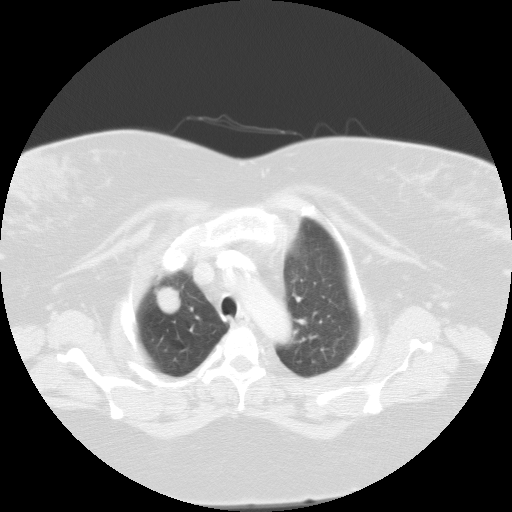
Axial chest CT slice 85 of 102 (counted from the lowest slice); tube voltage 135 kVp, convolution kernel FC01; slices 3.00 mm thick, image width 414 mm.
Pulmonary nodule at left=154, top=286, right=181, bottom=314 (box = the union of the readers' outlines on this slice), outlined by all four readers; longest diameter on this slice 24.4 mm on average over the four outlines (21.8–26.4 mm). Ratings, by the readers' most common answer with dissent counted, for the whole nodule: texture 5/5 (solid) from all four readers; margin 5/5 (circumscribed) from all four readers; sphericity split among the readers: 4/5 (two), 5/5 (round) (two); calcification absent from all four readers; internal structure soft tissue, all four readers agreeing; subtlety 5/5, all four readers agreeing; most readers (three of four) put malignancy likelihood at 5/5, others 2/5 (one). Scale key (1–5): texture non-solid→solid, margin indistinct→circumscribed, sphericity linear→round, subtlety extremely subtle→obvious, malignancy likelihood highly unlikely→highly suspicious of cancer. Box edges are in pixels from the top-left corner of the image.